One axial slice (162 of 235, counting up from the lowest) of a chest CT acquired at 120 kVp with the BONE kernel; the image is 275 mm wide and the slice is 1.25 mm thick.
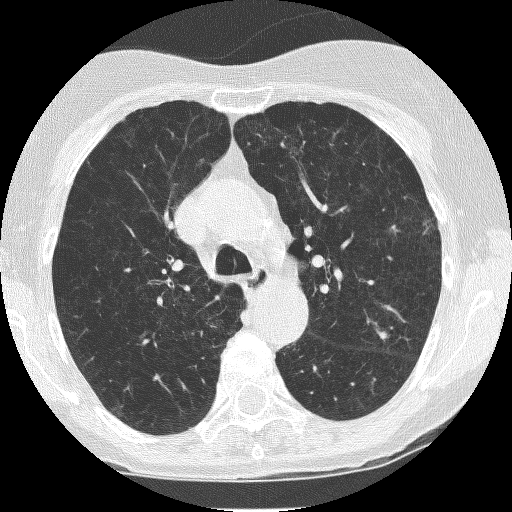
Pulmonary nodule outlined by all four readers; box left=376, top=329, right=387, bottom=341 (the union of the readers' outlines on this slice); median longest diameter on this slice 5.4 mm (readers' outlines 3.9–8.1 mm). Ratings, median across the readers with their spread, for the whole nodule: texture 5/5 (solid) at the median of four readers, spread 4/5 to 5/5 (solid); median margin 4/5 (readers ranged 3/5 to 5/5 (circumscribed)); sphericity 4/5 at the median of four readers, spread 3/5 (ovoid) to 4/5; calcification absent from all four readers; internal structure soft tissue from all four readers; subtlety 4.5/5 at the median of four readers, spread 4–5; malignancy likelihood 3/5 at the median of four readers, spread 2–4. Scale key (1–5): texture non-solid→solid, margin indistinct→circumscribed, sphericity linear→round, subtlety extremely subtle→obvious, malignancy likelihood highly unlikely→highly suspicious of cancer. Box edges are in pixels from the top-left corner of the image.